One axial slice (115 of 257, counting up from the lowest) of a chest CT acquired at 120 kVp with the BONE kernel; the image is 295 mm wide and the slice is 1.25 mm thick.
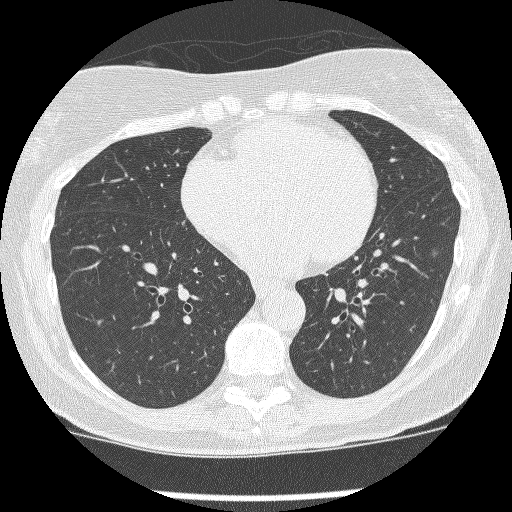
Pulmonary nodule at left=430, top=249, right=438, bottom=257 (box = the union of the readers' outlines on this slice), outlined by three of the four readers; longest diameter on this slice 4.6 mm on average over the three outlines (3.9–5.4 mm). The readers' prevailing ratings and who disagreed, for the whole nodule: texture split among the readers: 1/5 (non-solid) (one), 2/5 (one), 5/5 (solid) (one); margin split among the readers: 1/5 (indistinct) (one), 2/5 (one), 4/5 (one); most readers (two of three) put sphericity at 3/5 (ovoid), others 2/5 (one); calcification absent from all three readers; internal structure soft tissue, all three readers agreeing; subtlety split among the readers: 1/5 (one), 3/5 (one), 5/5 (one); malignancy likelihood 3/5 by two of three readers; the rest gave 4/5 (one). Scale key (1–5): texture non-solid→solid, margin indistinct→circumscribed, sphericity linear→round, subtlety extremely subtle→obvious, malignancy likelihood highly unlikely→highly suspicious of cancer. Box edges are in pixels from the top-left corner of the image.